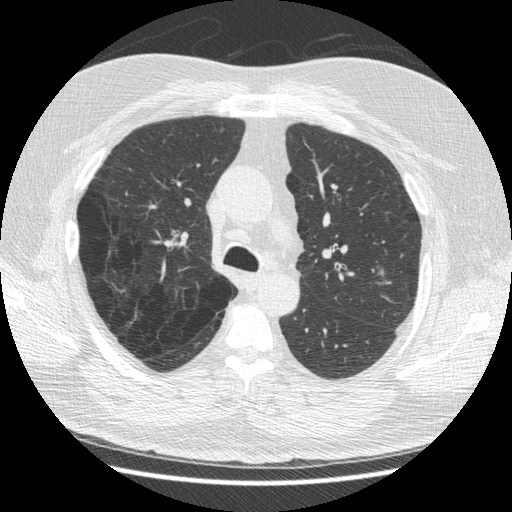
Axial chest CT slice 318 of 487 (counted from the lowest slice); 1.25 mm thick, image width 360 mm. Pulmonary nodule outlined by two of the four readers; box left=378, top=266, right=385, bottom=276 (the union of the readers' outlines on this slice); longest diameter on this slice 7.7 mm on average over the two outlines (7.6–7.9 mm). The readers' prevailing ratings and who disagreed, for the whole nodule: texture split among the readers: 3/5 (part-solid) (one), 4/5 (one); margin split among the readers: 2/5 (one), 4/5 (one); sphericity 3/5 (ovoid) from both readers; calcification absent, both readers agreeing; internal structure soft tissue from both readers; subtlety split among the readers: 2/5 (one), 3/5 (one); malignancy likelihood split among the readers: 3/5 (one), 4/5 (one). Scale key (1–5): texture non-solid→solid, margin indistinct→circumscribed, sphericity linear→round, subtlety extremely subtle→obvious, malignancy likelihood highly unlikely→highly suspicious of cancer. Box edges are in pixels from the top-left corner of the image.
Scan settings: 120 kVp, STANDARD reconstruction kernel.